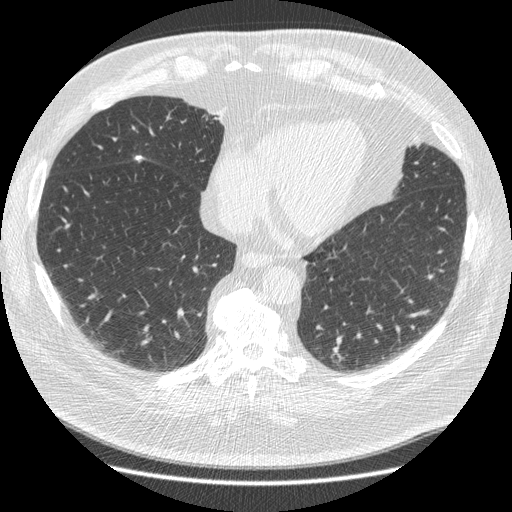
Axial slice 133 of 426 of a chest CT (slice 1 is the lowest), reconstructed with the STANDARD kernel at 120 kVp; 1.25 mm slice thickness and 380 mm image width.
Pulmonary nodule outlined by all four readers; box left=133, top=155, right=144, bottom=161 (the union of the readers' outlines on this slice); the four outlines give a longest diameter on this slice between 4.3 and 8.5 mm. Ratings across the readers, for the whole nodule: texture 5/5 (solid) from all four readers; margin 5/5 (circumscribed), all four readers agreeing; sphericity from 4/5 to 5/5 (round) across the four readers; calcification solid calcification from all four readers; internal structure soft tissue from all four readers; subtlety 5/5 from all four readers; malignancy likelihood 1/5, all four readers agreeing. Scale key (1–5): texture non-solid→solid, margin indistinct→circumscribed, sphericity linear→round, subtlety extremely subtle→obvious, malignancy likelihood highly unlikely→highly suspicious of cancer. Box edges are in pixels from the top-left corner of the image.